Axial slice 233 of 497 of a chest CT (slice 1 is the lowest), reconstructed with the STANDARD kernel at 120 kVp; 1.25 mm slice thickness and 360 mm image width.
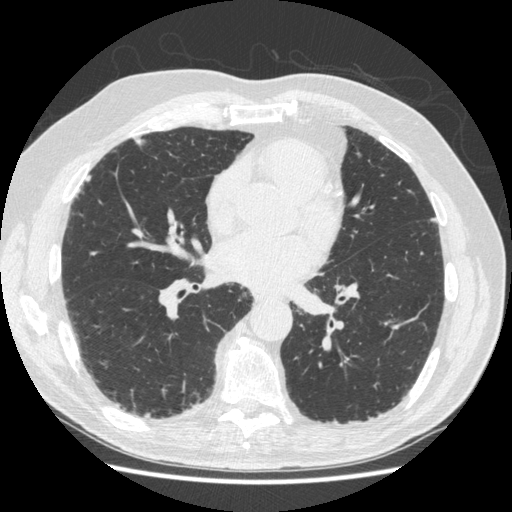
Pulmonary nodule, outlined by all four readers, three of them on this slice. Box on this slice left=132, top=135, right=147, bottom=151, the union of the readers' outlines on this slice; longest diameter on this slice 9.3 mm on average over the three outlines (7.9–12.1 mm). The readers' prevailing ratings and who disagreed, for the whole nodule: texture 5/5 (solid) by three of four readers; the rest gave 1/5 (non-solid) (one); margin 3/5 by two of four readers; the rest gave 2/5 (one), 4/5 (one); sphericity 3/5 (ovoid) by two of four readers; the rest gave 4/5 (one), 5/5 (round) (one); calcification absent, all four readers agreeing; internal structure soft tissue, all four readers agreeing; subtlety 4/5 by two of four readers; the rest gave 1/5 (one), 5/5 (one); malignancy likelihood 3/5 by two of four readers; the rest gave 2/5 (one), 4/5 (one). Scale key (1–5): texture non-solid→solid, margin indistinct→circumscribed, sphericity linear→round, subtlety extremely subtle→obvious, malignancy likelihood highly unlikely→highly suspicious of cancer. Box edges are in pixels from the top-left corner of the image.